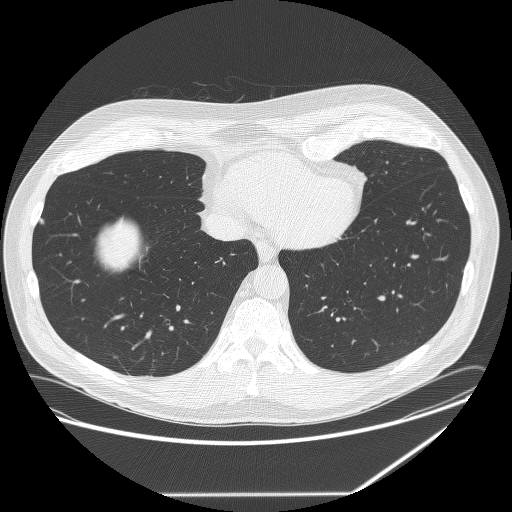
Slice 87/291 of a chest CT, counting up from the lowest; image width 420 mm, slice thickness 1.25 mm. Pulmonary nodule at left=39, top=218, right=44, bottom=224 (box = the union of the readers' outlines on this slice), outlined by all four readers; median longest diameter on this slice 5.0 mm (readers' outlines 3.7–5.9 mm). Median ratings and the readers' spread, for the whole nodule: texture 5/5 (solid) from all four readers; median margin 5/5 (circumscribed) (readers ranged 4/5 to 5/5 (circumscribed)); sphericity 4/5 at the median of four readers, spread 3/5 (ovoid) to 4/5; calcification: absent (three), solid calcification (one); internal structure soft tissue from all four readers; median subtlety 3/5 (readers ranged 2–4); malignancy likelihood 2/5 at the median of four readers, spread 1–3. Scale key (1–5): texture non-solid→solid, margin indistinct→circumscribed, sphericity linear→round, subtlety extremely subtle→obvious, malignancy likelihood highly unlikely→highly suspicious of cancer. Box edges are in pixels from the top-left corner of the image.
Acquired at 120 kVp and reconstructed with the BONE kernel.